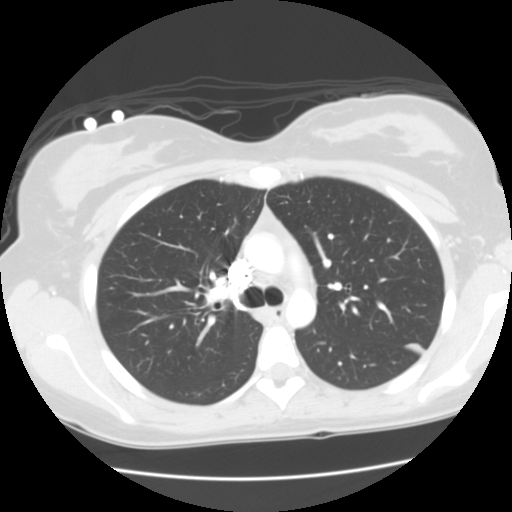
Axial chest CT slice 99 of 133 (counted from the lowest slice); tube voltage 120 kVp, convolution kernel STANDARD; slices 2.50 mm thick, image width 320 mm.
Pulmonary nodule at left=404, top=344, right=423, bottom=353 (box = that reader's outline on this slice), outlined by one of the four readers; longest diameter on this slice 12.1 mm. Ratings by that reader, for the whole nodule: texture 5/5 (solid); margin 4/5; sphericity 3/5 (ovoid); calcification absent; internal structure soft tissue; subtlety 5/5; malignancy likelihood 3/5. Scale key (1–5): texture non-solid→solid, margin indistinct→circumscribed, sphericity linear→round, subtlety extremely subtle→obvious, malignancy likelihood highly unlikely→highly suspicious of cancer. Box edges are in pixels from the top-left corner of the image.